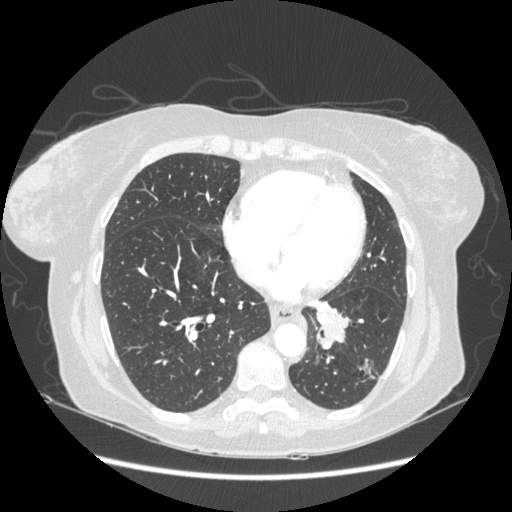
Axial slice 88 of 230 of a chest CT (slice 1 is the lowest), reconstructed with the STANDARD kernel at 120 kVp; 1.25 mm slice thickness and 380 mm image width.
Pulmonary nodule at left=361, top=359, right=374, bottom=379 (box = the union of the readers' outlines on this slice), outlined by all four readers, two of them on this slice; median longest diameter on this slice 12.0 mm (readers' outlines 7.7–16.3 mm). Ratings, median across the readers with their spread, for the whole nodule: texture 5/5 (solid), all four readers agreeing; margin 4/5 at the median of four readers, spread 3/5 to 5/5 (circumscribed); sphericity 3/5 (ovoid) at the median of four readers, spread 3/5 (ovoid) to 5/5 (round); calcification absent from all four readers; internal structure soft tissue, all four readers agreeing; subtlety 5/5 from all four readers; malignancy likelihood 5/5 at the median of four readers, spread 3–5. Scale key (1–5): texture non-solid→solid, margin indistinct→circumscribed, sphericity linear→round, subtlety extremely subtle→obvious, malignancy likelihood highly unlikely→highly suspicious of cancer. Box edges are in pixels from the top-left corner of the image.